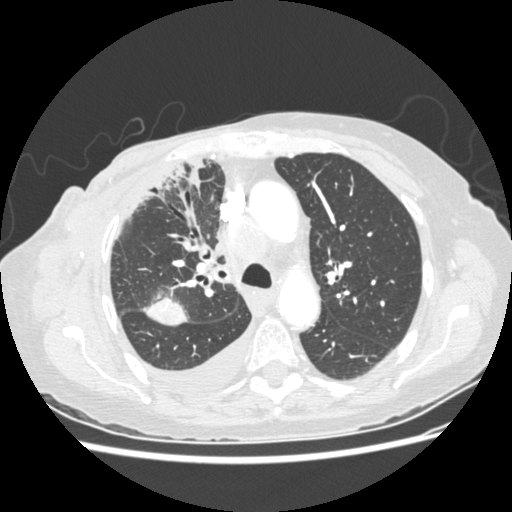
Axial slice 180 of 238 of a chest CT (slice 1 is the lowest), reconstructed with the STANDARD kernel at 120 kVp; 1.25 mm slice thickness and 340 mm image width.
Pulmonary nodule, outlined by two of the four readers. Box on this slice left=145, top=293, right=189, bottom=327, the union of the readers' outlines on this slice; median longest diameter on this slice 29.9 mm (readers' outlines 28.7–31.1 mm). Ratings, median across the readers with their spread, for the whole nodule: texture 5/5 (solid) from both readers; median margin 4.5/5 (readers ranged 4/5 to 5/5 (circumscribed)); sphericity 4/5 from both readers; calcification absent, both readers agreeing; internal structure soft tissue, both readers agreeing; subtlety 5/5 from both readers; malignancy likelihood 4/5 at the median of two readers, spread 3–5. Scale key (1–5): texture non-solid→solid, margin indistinct→circumscribed, sphericity linear→round, subtlety extremely subtle→obvious, malignancy likelihood highly unlikely→highly suspicious of cancer. Box edges are in pixels from the top-left corner of the image.